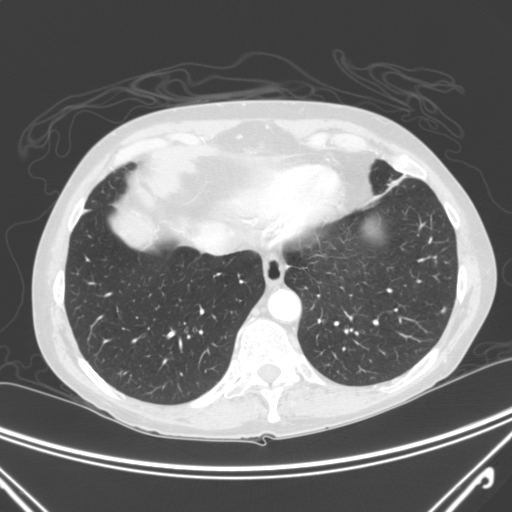
Slice 76/300 of a chest CT, counting up from the lowest; image width 366 mm, slice thickness 2.00 mm. Pulmonary nodule, outlined by two of the four readers. Box on this slice left=440, top=307, right=446, bottom=314, the union of the readers' outlines on this slice; longest diameter on this slice 5.5 mm on average over the two outlines (5.4–5.6 mm). The readers' prevailing ratings and who disagreed, for the whole nodule: texture split among the readers: 4/5 (one), 5/5 (solid) (one); margin split among the readers: 3/5 (one), 4/5 (one); sphericity split among the readers: 2/5 (one), 4/5 (one); calcification absent, both readers agreeing; internal structure soft tissue from both readers; subtlety split among the readers: 3/5 (one), 5/5 (one); malignancy likelihood split among the readers: 2/5 (one), 3/5 (one). Scale key (1–5): texture non-solid→solid, margin indistinct→circumscribed, sphericity linear→round, subtlety extremely subtle→obvious, malignancy likelihood highly unlikely→highly suspicious of cancer. Box edges are in pixels from the top-left corner of the image.
Tube voltage 120 kVp; convolution kernel C.